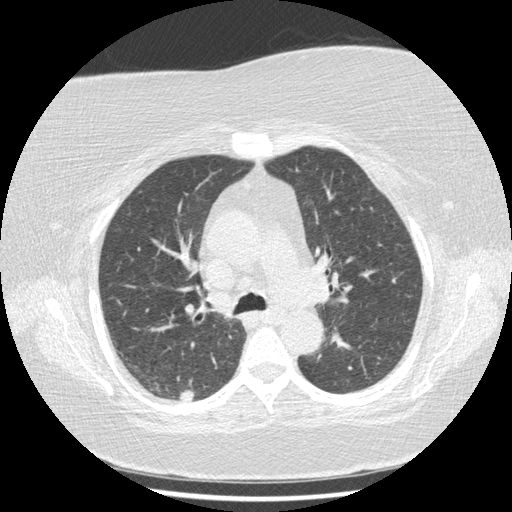
Slice 292/417 of a chest CT, counting up from the lowest; image width 360 mm, slice thickness 1.25 mm. Pulmonary nodule outlined by all four readers; box left=179, top=390, right=195, bottom=403 (the union of the readers' outlines on this slice); median longest diameter on this slice 10.4 mm (readers' outlines 9.8–12.0 mm). Median ratings and the readers' spread, for the whole nodule: texture 5/5 (solid) from all four readers; margin 5/5 (circumscribed) at the median of four readers, spread 4/5 to 5/5 (circumscribed); sphericity 4.5/5 at the median of four readers, spread 3/5 (ovoid) to 5/5 (round); calcification absent, all four readers agreeing; internal structure soft tissue, all four readers agreeing; subtlety 4.5/5 at the median of four readers, spread 3–5; median malignancy likelihood 3.5/5 (readers ranged 2–4). Scale key (1–5): texture non-solid→solid, margin indistinct→circumscribed, sphericity linear→round, subtlety extremely subtle→obvious, malignancy likelihood highly unlikely→highly suspicious of cancer. Box edges are in pixels from the top-left corner of the image.
Acquired at 120 kVp and reconstructed with the STANDARD kernel.